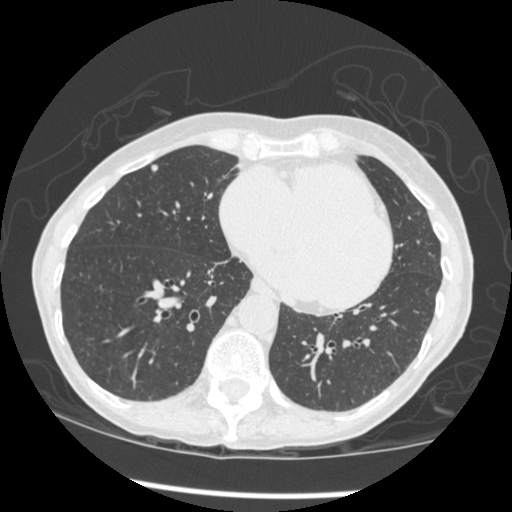
Chest CT, axial plane, 120 kVp, kernel STANDARD. Slice 166/461 from the bottom of the scan; thickness 1.25 mm; image width 330 mm.
Pulmonary nodule outlined by all four readers; box left=151, top=164, right=158, bottom=172 (the union of the readers' outlines on this slice); longest diameter on this slice 5.6 mm on average over the four outlines (5.2–6.1 mm). The readers' prevailing ratings and who disagreed, for the whole nodule: texture 5/5 (solid), all four readers agreeing; margin 5/5 (circumscribed) from all four readers; most readers (three of four) put sphericity at 5/5 (round), others 4/5 (one); calcification absent from all four readers; internal structure soft tissue, all four readers agreeing; most readers (three of four) put subtlety at 4/5, others 3/5 (one); malignancy likelihood 2/5 by two of four readers; the rest gave 1/5 (one), 3/5 (one). Scale key (1–5): texture non-solid→solid, margin indistinct→circumscribed, sphericity linear→round, subtlety extremely subtle→obvious, malignancy likelihood highly unlikely→highly suspicious of cancer. Box edges are in pixels from the top-left corner of the image.